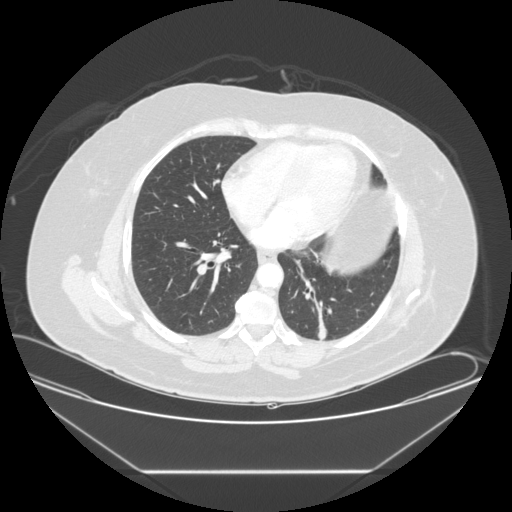
Axial chest CT slice 111 of 225 (counted from the lowest slice); 1.25 mm thick, image width 424 mm. None of the four readers outlined a nodule of 3 mm or more on this slice.
Scan settings: 120 kVp, STANDARD reconstruction kernel.